One axial slice (109 of 278, counting up from the lowest) of a chest CT acquired at 120 kVp with the D kernel; the image is 416 mm wide and the slice is 1.00 mm thick.
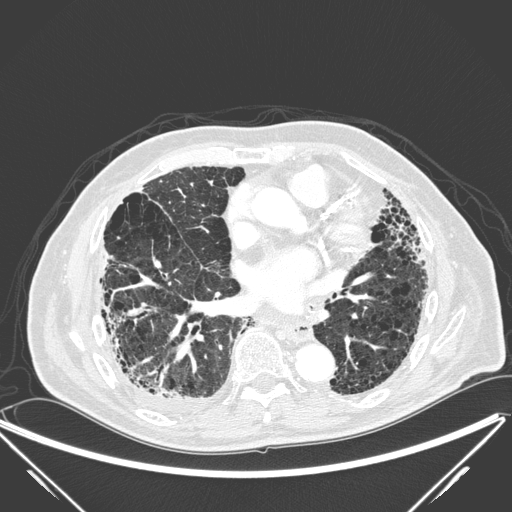
No nodule of 3 mm or larger was outlined by any of the four readers on this slice.